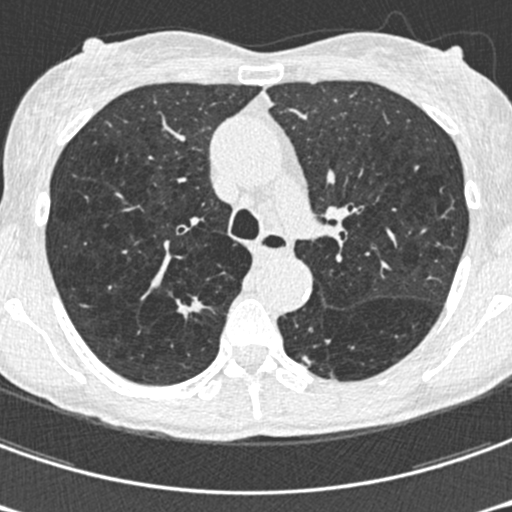
Axial chest CT slice 422 of 633 (counted from the lowest slice); tube voltage 120 kVp, convolution kernel B30f; slices 0.60 mm thick, image width 277 mm.
Two pulmonary nodules on this slice, listed from the image's left to its right. (1) Pulmonary nodule at left=175, top=296, right=205, bottom=320 (box = the union of the readers' outlines on this slice), outlined by all four readers; median longest diameter on this slice 14.9 mm (readers' outlines 14.6–16.4 mm). Median ratings and the readers' spread, for the whole nodule: texture 5/5 (solid) from all four readers; median margin 2/5 (readers ranged 1/5 (indistinct) to 3/5); median sphericity 3/5 (ovoid) (readers ranged 2/5 to 4/5); calcification absent, all four readers agreeing; internal structure soft tissue, all four readers agreeing; subtlety 5/5 at the median of four readers, spread 4–5; malignancy likelihood 5/5 at the median of four readers, spread 4–5. (2) Pulmonary nodule, outlined by one of the four readers. Box on this slice left=302, top=355, right=312, bottom=366, that reader's outline on this slice; longest diameter on this slice 7.4 mm. That reader's ratings, for the whole nodule: texture 5/5 (solid); margin 1/5 (indistinct); sphericity 2/5; calcification absent; internal structure soft tissue; subtlety 4/5; malignancy likelihood 3/5. Scale key (1–5): texture non-solid→solid, margin indistinct→circumscribed, sphericity linear→round, subtlety extremely subtle→obvious, malignancy likelihood highly unlikely→highly suspicious of cancer. Box edges are in pixels from the top-left corner of the image.